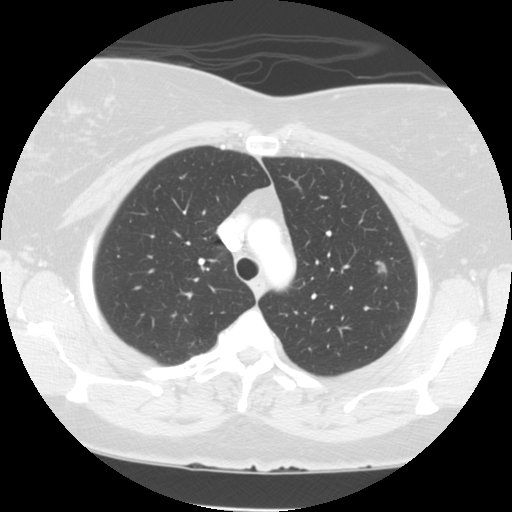
Slice 104/133 of a chest CT, counting up from the lowest; image width 340 mm, slice thickness 2.50 mm. Pulmonary nodule at left=376, top=262, right=387, bottom=273 (box = the union of the readers' outlines on this slice), outlined by two of the four readers; the two outlines give a longest diameter on this slice between 7.7 and 9.9 mm. Ratings across the readers, for the whole nodule: texture from 2/5 to 5/5 (solid) across the two readers; margin from 3/5 to 4/5 across the two readers; sphericity 3/5 (ovoid), both readers agreeing; calcification absent, both readers agreeing; internal structure soft tissue from both readers; subtlety rated between 3 and 4 out of 5 by the two readers; malignancy likelihood 3/5, both readers agreeing. Scale key (1–5): texture non-solid→solid, margin indistinct→circumscribed, sphericity linear→round, subtlety extremely subtle→obvious, malignancy likelihood highly unlikely→highly suspicious of cancer. Box edges are in pixels from the top-left corner of the image.
Acquired at 120 kVp and reconstructed with the STANDARD kernel.